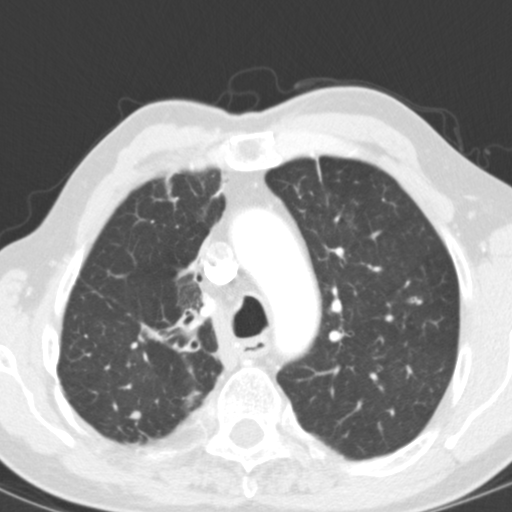
This is axial slice 93 of 127 (slice 1 is the lowest) of a chest CT; the image is 275 mm wide and the slice is 3.00 mm thick. Pulmonary nodule, outlined by two of the four readers. Box on this slice left=130, top=411, right=141, bottom=420, the union of the readers' outlines on this slice; median longest diameter on this slice 6.4 mm (readers' outlines 6.3–6.5 mm). Median ratings and the readers' spread, for the whole nodule: texture 5/5 (solid) from both readers; median margin 4.5/5 (readers ranged 4/5 to 5/5 (circumscribed)); sphericity 3/5 (ovoid), both readers agreeing; calcification absent from both readers; internal structure soft tissue, both readers agreeing; subtlety 4/5, both readers agreeing; median malignancy likelihood 2/5 (readers ranged 1–3). Scale key (1–5): texture non-solid→solid, margin indistinct→circumscribed, sphericity linear→round, subtlety extremely subtle→obvious, malignancy likelihood highly unlikely→highly suspicious of cancer. Box edges are in pixels from the top-left corner of the image.
Tube voltage 120 kVp; convolution kernel B31f.